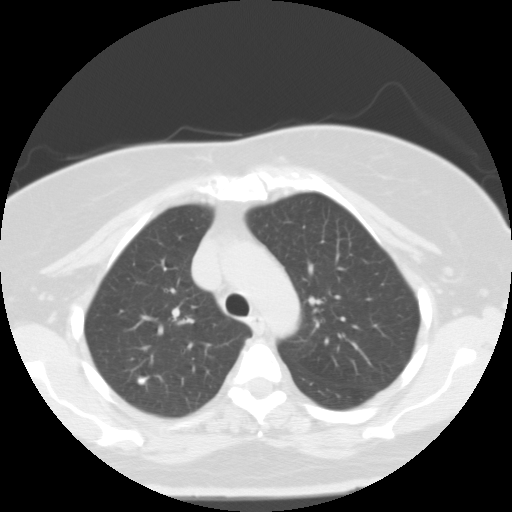
Slice 77/105 of a chest CT, counting up from the lowest; image width 336 mm, slice thickness 3.00 mm. Pulmonary nodule, outlined by all four readers. Box on this slice left=136, top=376, right=147, bottom=386, the union of the readers' outlines on this slice; longest diameter on this slice 6.4 mm on average over the four outlines (5.1–7.5 mm). The readers' prevailing ratings and who disagreed, for the whole nodule: texture 5/5 (solid) from all four readers; margin 5/5 (circumscribed), all four readers agreeing; sphericity 5/5 (round), all four readers agreeing; calcification solid calcification, all four readers agreeing; internal structure soft tissue, all four readers agreeing; subtlety split among the readers: 4/5 (two), 5/5 (two); malignancy likelihood 1/5 from all four readers. Scale key (1–5): texture non-solid→solid, margin indistinct→circumscribed, sphericity linear→round, subtlety extremely subtle→obvious, malignancy likelihood highly unlikely→highly suspicious of cancer. Box edges are in pixels from the top-left corner of the image.
Scan settings: 135 kVp, FC01 reconstruction kernel.